Chest CT, axial plane, 120 kVp, kernel D. Slice 97/325 from the bottom of the scan; thickness 1.00 mm; image width 400 mm.
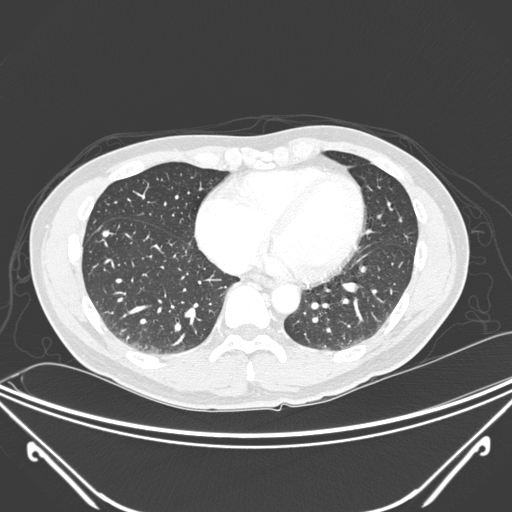
Pulmonary nodule, outlined by two of the four readers. Box on this slice left=101, top=231, right=109, bottom=237, the union of the readers' outlines on this slice; the two outlines give a longest diameter on this slice between 5.6 and 7.0 mm. The readers' ratings, as ranges where they differ, for the whole nodule: texture 5/5 (solid), both readers agreeing; margin from 4/5 to 5/5 (circumscribed) across the two readers; sphericity 4/5, both readers agreeing; calcification absent from both readers; internal structure soft tissue, both readers agreeing; subtlety 5/5 from both readers; malignancy likelihood from 3/5 to 4/5 across the two readers. Scale key (1–5): texture non-solid→solid, margin indistinct→circumscribed, sphericity linear→round, subtlety extremely subtle→obvious, malignancy likelihood highly unlikely→highly suspicious of cancer. Box edges are in pixels from the top-left corner of the image.